Chest CT, axial plane, 120 kVp, kernel STANDARD. Slice 70/230 from the bottom of the scan; thickness 1.25 mm; image width 380 mm.
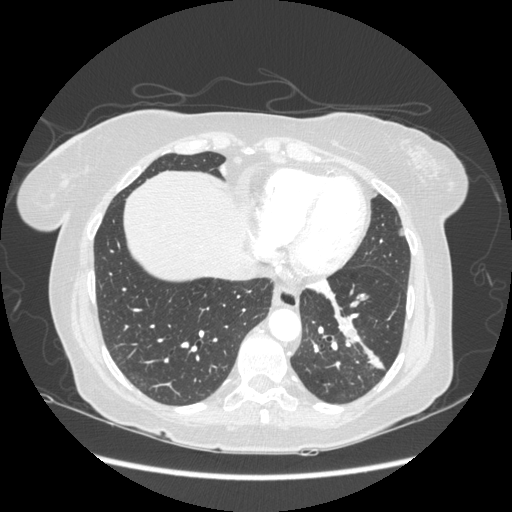
Pulmonary nodule at left=364, top=345, right=384, bottom=369 (box = the union of the readers' outlines on this slice), outlined by all four readers, two of them on this slice; longest diameter on this slice 22.4 mm on average over the two outlines (22.1–22.7 mm). The readers' prevailing ratings and who disagreed, for the whole nodule: texture 5/5 (solid) from all four readers; margin 4/5 by two of four readers; the rest gave 3/5 (one), 5/5 (circumscribed) (one); most readers (three of four) put sphericity at 3/5 (ovoid), others 5/5 (round) (one); calcification absent from all four readers; internal structure soft tissue, all four readers agreeing; subtlety 5/5, all four readers agreeing; most readers (three of four) put malignancy likelihood at 5/5, others 3/5 (one). Scale key (1–5): texture non-solid→solid, margin indistinct→circumscribed, sphericity linear→round, subtlety extremely subtle→obvious, malignancy likelihood highly unlikely→highly suspicious of cancer. Box edges are in pixels from the top-left corner of the image.